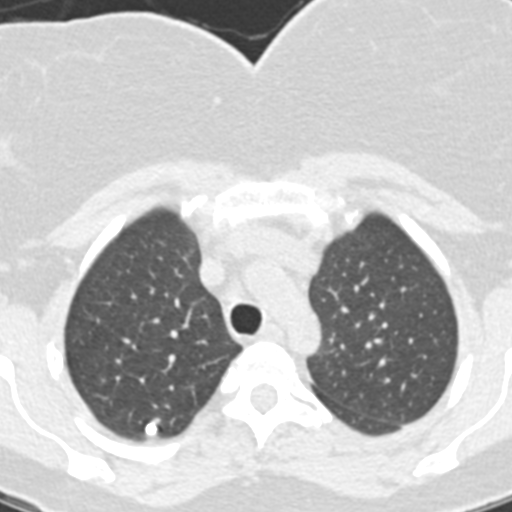
One axial slice (152 of 331, counting up from the lowest) of a chest CT acquired at 130 kVp with the B20s kernel; the image is 254 mm wide and the slice is 1.25 mm thick.
Pulmonary nodule outlined by all four readers; box left=144, top=421, right=158, bottom=436 (the union of the readers' outlines on this slice); longest diameter on this slice 6.7–7.8 mm across the four outlines. Ratings across the readers, for the whole nodule: texture 5/5 (solid) from all four readers; margin 5/5 (circumscribed), all four readers agreeing; sphericity from 4/5 to 5/5 (round) across the four readers; calcification: solid calcification (three), central calcification (one); internal structure soft tissue, all four readers agreeing; subtlety rated between 4 and 5 out of 5 by the four readers; malignancy likelihood 1/5, all four readers agreeing. Scale key (1–5): texture non-solid→solid, margin indistinct→circumscribed, sphericity linear→round, subtlety extremely subtle→obvious, malignancy likelihood highly unlikely→highly suspicious of cancer. Box edges are in pixels from the top-left corner of the image.